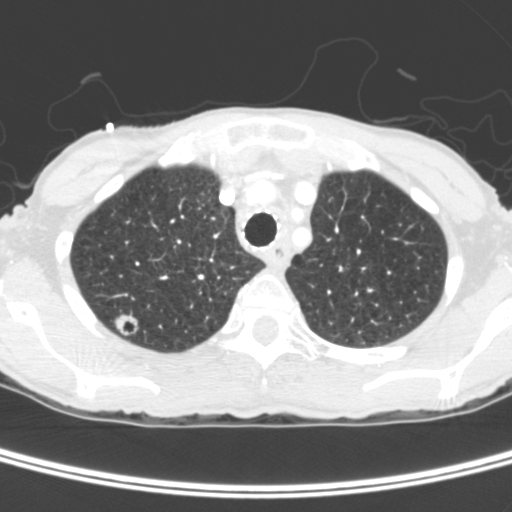
Axial slice 319 of 400 of a chest CT (slice 1 is the lowest), reconstructed with the C kernel at 120 kVp; 1.50 mm slice thickness and 270 mm image width.
Pulmonary nodule outlined by three of the four readers; box left=112, top=312, right=139, bottom=337 (the union of the readers' outlines on this slice); longest diameter on this slice 14.1 mm on average over the three outlines (13.2–14.9 mm). The readers' prevailing ratings and who disagreed, for the whole nodule: most readers (two of three) put texture at 5/5 (solid), others 3/5 (part-solid) (one); margin 4/5, all three readers agreeing; sphericity 5/5 (round) by two of three readers; the rest gave 4/5 (one); calcification absent from all three readers; internal structure soft tissue by two of three readers, air (one); subtlety 5/5, all three readers agreeing; most readers (two of three) put malignancy likelihood at 5/5, others 4/5 (one). Scale key (1–5): texture non-solid→solid, margin indistinct→circumscribed, sphericity linear→round, subtlety extremely subtle→obvious, malignancy likelihood highly unlikely→highly suspicious of cancer. Box edges are in pixels from the top-left corner of the image.